Axial chest CT slice 290 of 557 (counted from the lowest slice); tube voltage 120 kVp, convolution kernel STANDARD; slices 1.25 mm thick, image width 360 mm.
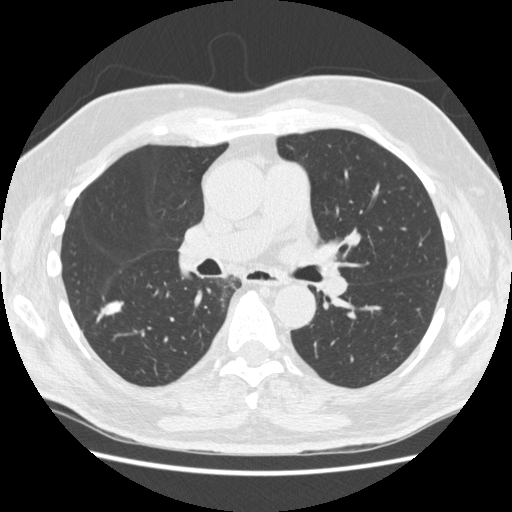
Pulmonary nodule at left=95, top=300, right=125, bottom=323 (box = the union of the readers' outlines on this slice), outlined by all four readers; the four outlines give a longest diameter on this slice between 15.7 and 24.9 mm. Ratings across the readers, for the whole nodule: texture from 4/5 to 5/5 (solid) across the four readers; margin from 3/5 to 5/5 (circumscribed) across the four readers; sphericity from 2/5 to 3/5 (ovoid) across the four readers; calcification absent, all four readers agreeing; internal structure soft tissue, all four readers agreeing; subtlety 4–5/5 (the readers disagree); malignancy likelihood rated between 2 and 5 out of 5 by the four readers. Scale key (1–5): texture non-solid→solid, margin indistinct→circumscribed, sphericity linear→round, subtlety extremely subtle→obvious, malignancy likelihood highly unlikely→highly suspicious of cancer. Box edges are in pixels from the top-left corner of the image.